Axial slice 121 of 209 of a chest CT (slice 1 is the lowest), reconstructed with the STANDARD kernel at 120 kVp; 1.25 mm slice thickness and 355 mm image width.
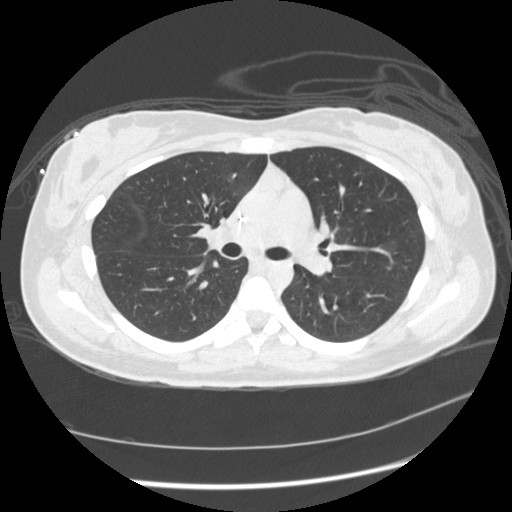
No nodule 3 mm or larger was outlined here by any reader.